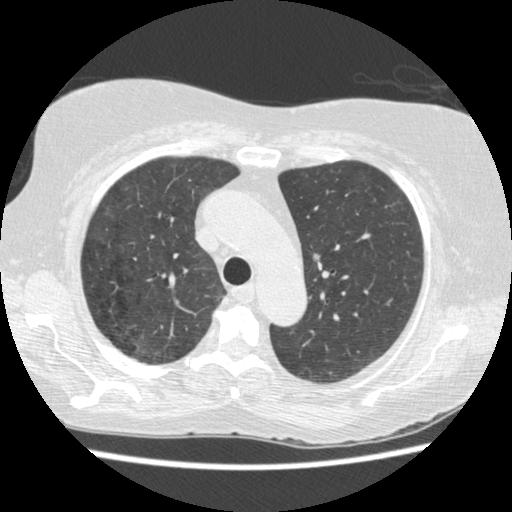
Chest CT, axial plane, 120 kVp, kernel STANDARD. Slice 298/413 from the bottom of the scan; thickness 1.25 mm; image width 320 mm.
Pulmonary nodule at left=313, top=254, right=320, bottom=262 (box = the one reader's outline on this slice), outlined by two of the four readers, one of them on this slice; longest diameter on this slice 6.2 mm. Median ratings and the readers' spread, for the whole nodule: texture 5/5 (solid) from both readers; median margin 4/5 (readers ranged 3/5 to 5/5 (circumscribed)); median sphericity 4.5/5 (readers ranged 4/5 to 5/5 (round)); calcification absent from both readers; internal structure soft tissue from both readers; subtlety 2.5/5 at the median of two readers, spread 2–3; malignancy likelihood 3.5/5 at the median of two readers, spread 3–4. Scale key (1–5): texture non-solid→solid, margin indistinct→circumscribed, sphericity linear→round, subtlety extremely subtle→obvious, malignancy likelihood highly unlikely→highly suspicious of cancer. Box edges are in pixels from the top-left corner of the image.